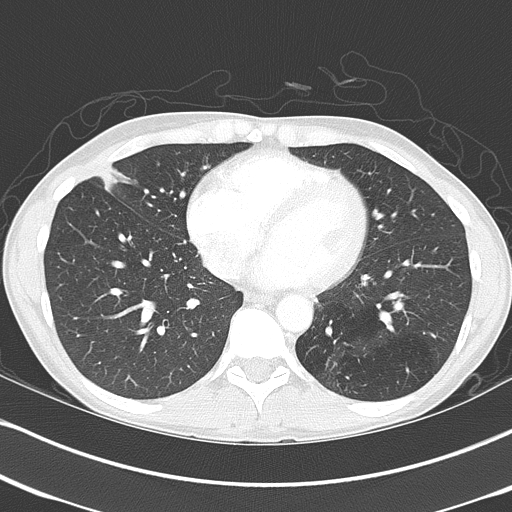
This is axial slice 165 of 368 (slice 1 is the lowest) of a chest CT; the image is 319 mm wide and the slice is 2.00 mm thick. Pulmonary nodule outlined by all four readers; box left=97, top=166, right=140, bottom=196 (the union of the readers' outlines on this slice); longest diameter on this slice 16.8 mm on average over the four outlines (6.4–27.7 mm). The readers' prevailing ratings and who disagreed, for the whole nodule: texture 5/5 (solid) from all four readers; margin 4/5 by two of four readers; the rest gave 2/5 (one), 5/5 (circumscribed) (one); most readers (three of four) put sphericity at 3/5 (ovoid), others 2/5 (one); calcification split among the readers: laminated calcification (one), absent (one), popcorn calcification (one), non-central calcification (one); internal structure soft tissue, all four readers agreeing; subtlety 5/5, all four readers agreeing; malignancy likelihood split among the readers: 1/5 (one), 2/5 (one), 4/5 (one), 5/5 (one). Scale key (1–5): texture non-solid→solid, margin indistinct→circumscribed, sphericity linear→round, subtlety extremely subtle→obvious, malignancy likelihood highly unlikely→highly suspicious of cancer. Box edges are in pixels from the top-left corner of the image.
Acquired at 120 kVp and reconstructed with the B70f kernel.